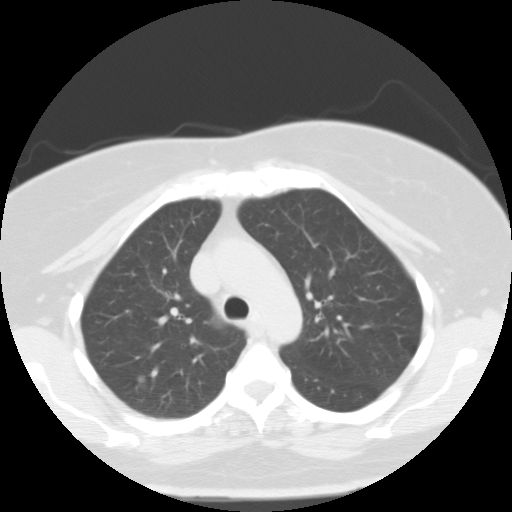
One axial slice (75 of 105, counting up from the lowest) of a chest CT acquired at 135 kVp with the FC01 kernel; the image is 336 mm wide and the slice is 3.00 mm thick.
Pulmonary nodule outlined by all four readers, three of them on this slice; box left=138, top=376, right=145, bottom=383 (the union of the readers' outlines on this slice); the three outlines give a longest diameter on this slice between 3.8 and 5.3 mm. The readers' ratings, as ranges where they differ, for the whole nodule: texture 5/5 (solid), all four readers agreeing; margin 5/5 (circumscribed), all four readers agreeing; sphericity 5/5 (round), all four readers agreeing; calcification solid calcification from all four readers; internal structure soft tissue, all four readers agreeing; subtlety 4–5/5 (the readers disagree); malignancy likelihood 1/5, all four readers agreeing. Scale key (1–5): texture non-solid→solid, margin indistinct→circumscribed, sphericity linear→round, subtlety extremely subtle→obvious, malignancy likelihood highly unlikely→highly suspicious of cancer. Box edges are in pixels from the top-left corner of the image.